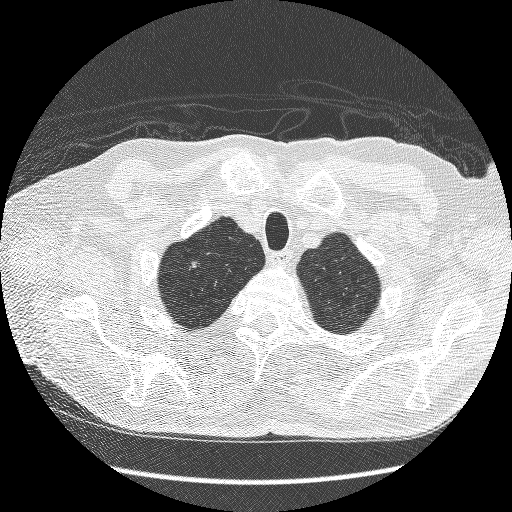
Axial chest CT slice 216 of 241 (counted from the lowest slice); tube voltage 120 kVp, convolution kernel BONE; slices 1.25 mm thick, image width 360 mm.
Pulmonary nodule at left=189, top=261, right=199, bottom=270 (box = the union of the readers' outlines on this slice), outlined by three of the four readers; median longest diameter on this slice 4.1 mm (readers' outlines 4.0–8.0 mm). Ratings, median across the readers with their spread, for the whole nodule: texture 5/5 (solid) from all three readers; median margin 4/5 (readers ranged 3/5 to 5/5 (circumscribed)); median sphericity 3/5 (ovoid) (readers ranged 2/5 to 3/5 (ovoid)); calcification absent from all three readers; internal structure soft tissue, all three readers agreeing; subtlety 4/5 at the median of three readers, spread 3–5; median malignancy likelihood 3/5 (readers ranged 2–3). Scale key (1–5): texture non-solid→solid, margin indistinct→circumscribed, sphericity linear→round, subtlety extremely subtle→obvious, malignancy likelihood highly unlikely→highly suspicious of cancer. Box edges are in pixels from the top-left corner of the image.